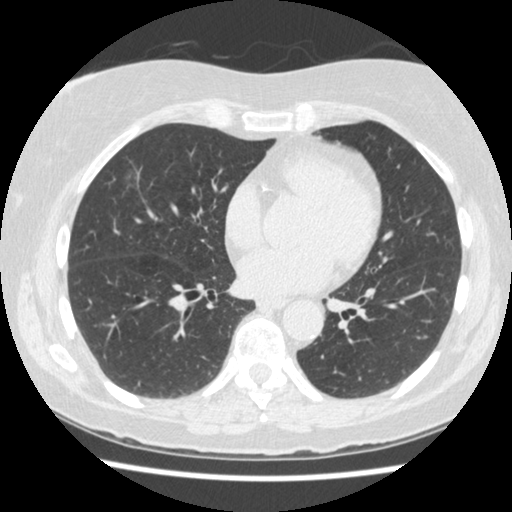
Axial chest CT slice 209 of 474 (counted from the lowest slice); 1.25 mm thick, image width 320 mm. Pulmonary nodule, outlined by all four readers, one of them on this slice. Box on this slice left=120, top=168, right=137, bottom=189, the one reader's outline on this slice; longest diameter on this slice 13.3 mm. Median ratings and the readers' spread, for the whole nodule: median texture 3/5 (part-solid) (readers ranged 2/5 to 3/5 (part-solid)); median margin 3/5 (readers ranged 1/5 (indistinct) to 3/5); sphericity 3.5/5 at the median of four readers, spread 2/5 to 5/5 (round); calcification absent, all four readers agreeing; internal structure soft tissue from all four readers; subtlety 4.5/5 at the median of four readers, spread 3–5; malignancy likelihood 5/5 at the median of four readers, spread 3–5. Scale key (1–5): texture non-solid→solid, margin indistinct→circumscribed, sphericity linear→round, subtlety extremely subtle→obvious, malignancy likelihood highly unlikely→highly suspicious of cancer. Box edges are in pixels from the top-left corner of the image.
Scan settings: 120 kVp, STANDARD reconstruction kernel.